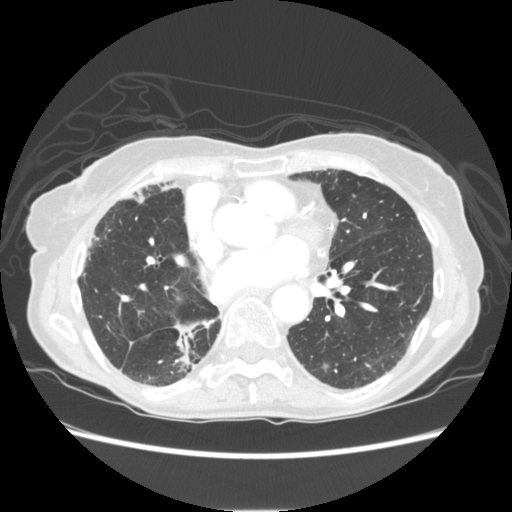
Axial slice 62 of 131 of a chest CT (slice 1 is the lowest), reconstructed with the STANDARD kernel at 120 kVp; 2.50 mm slice thickness and 360 mm image width.
Pulmonary nodule outlined by two of the four readers; box left=322, top=363, right=329, bottom=370 (the union of the readers' outlines on this slice); median longest diameter on this slice 5.7 mm (readers' outlines 5.7 mm). Median ratings and the readers' spread, for the whole nodule: median texture 4/5 (readers ranged 3/5 (part-solid) to 5/5 (solid)); margin 3/5 at the median of two readers, spread 2/5 to 4/5; median sphericity 3.5/5 (readers ranged 3/5 (ovoid) to 4/5); calcification absent from both readers; internal structure soft tissue, both readers agreeing; median subtlety 3.5/5 (readers ranged 3–4); malignancy likelihood 3/5 at the median of two readers, spread 2–4. Scale key (1–5): texture non-solid→solid, margin indistinct→circumscribed, sphericity linear→round, subtlety extremely subtle→obvious, malignancy likelihood highly unlikely→highly suspicious of cancer. Box edges are in pixels from the top-left corner of the image.